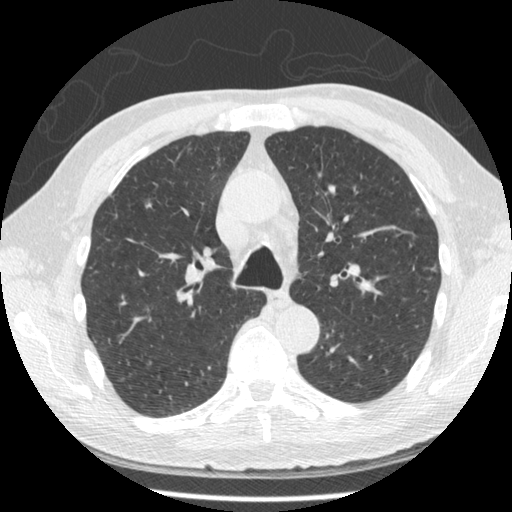
Chest CT, axial plane, 120 kVp, kernel STANDARD. Slice 319/481 from the bottom of the scan; thickness 1.25 mm; image width 340 mm.
Pulmonary nodule, outlined by two of the four readers. Box on this slice left=143, top=198, right=154, bottom=210, the union of the readers' outlines on this slice; longest diameter on this slice 8.4 mm on average over the two outlines (7.4–9.4 mm). Ratings, by the readers' most common answer with dissent counted, for the whole nodule: texture split among the readers: 3/5 (part-solid) (one), 5/5 (solid) (one); margin split among the readers: 1/5 (indistinct) (one), 4/5 (one); sphericity 2/5 from both readers; calcification absent, both readers agreeing; internal structure soft tissue from both readers; subtlety split among the readers: 2/5 (one), 4/5 (one); malignancy likelihood split among the readers: 1/5 (one), 4/5 (one). Scale key (1–5): texture non-solid→solid, margin indistinct→circumscribed, sphericity linear→round, subtlety extremely subtle→obvious, malignancy likelihood highly unlikely→highly suspicious of cancer. Box edges are in pixels from the top-left corner of the image.